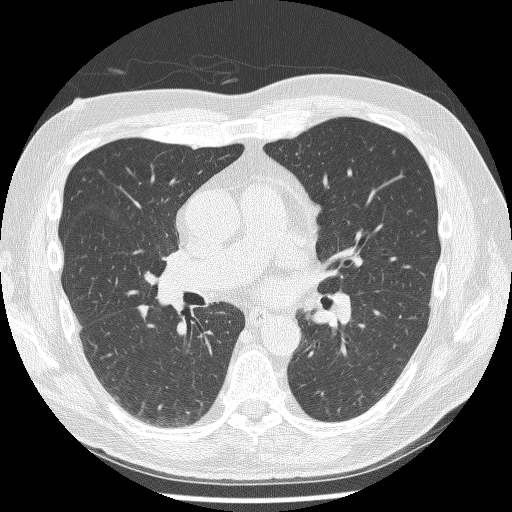
Chest CT, axial plane, 120 kVp, kernel BONE. Slice 135/244 from the bottom of the scan; thickness 1.25 mm; image width 345 mm.
Pulmonary nodule at left=137, top=305, right=149, bottom=320 (box = the union of the readers' outlines on this slice), outlined by all four readers; longest diameter on this slice 9.0 mm on average over the four outlines (8.1–10.7 mm). The readers' prevailing ratings and who disagreed, for the whole nodule: texture 5/5 (solid) by three of four readers; the rest gave 4/5 (one); most readers (three of four) put margin at 5/5 (circumscribed), others 4/5 (one); sphericity 2/5 by three of four readers; the rest gave 3/5 (ovoid) (one); calcification absent, all four readers agreeing; internal structure soft tissue from all four readers; most readers (three of four) put subtlety at 4/5, others 5/5 (one); malignancy likelihood 2/5 by two of four readers; the rest gave 3/5 (one), 4/5 (one). Scale key (1–5): texture non-solid→solid, margin indistinct→circumscribed, sphericity linear→round, subtlety extremely subtle→obvious, malignancy likelihood highly unlikely→highly suspicious of cancer. Box edges are in pixels from the top-left corner of the image.